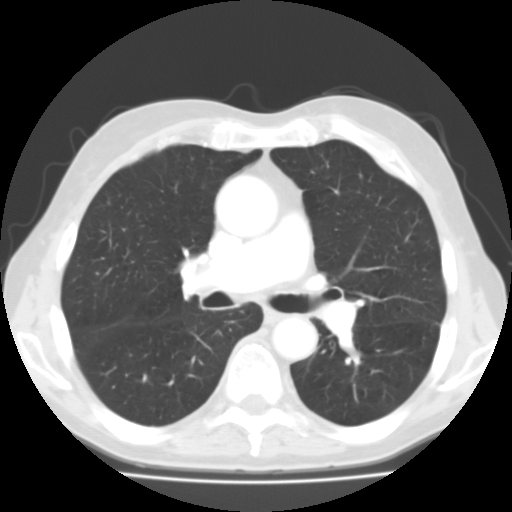
Axial chest CT slice 76 of 129 (counted from the lowest slice); 3.00 mm thick, image width 339 mm. None of the four readers outlined a nodule of 3 mm or more on this slice.
Tube voltage 135 kVp; convolution kernel FC01.